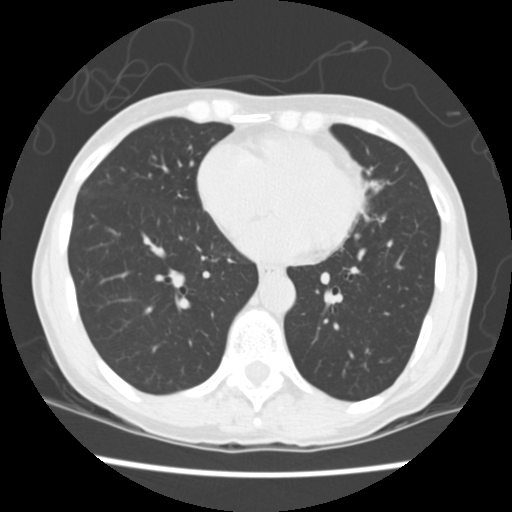
Axial chest CT slice 64 of 163 (counted from the lowest slice); tube voltage 120 kVp, convolution kernel STANDARD; slices 2.50 mm thick, image width 300 mm.
Pulmonary nodule at left=382, top=217, right=385, bottom=222 (box = the union of the readers' outlines on this slice), outlined by all four readers, two of them on this slice; longest diameter on this slice 3.2 mm on average over the two outlines (2.9–3.4 mm). Ratings, by the readers' most common answer with dissent counted, for the whole nodule: texture 5/5 (solid), all four readers agreeing; margin 5/5 (circumscribed) by three of four readers; the rest gave 4/5 (one); sphericity split among the readers: 3/5 (ovoid) (two), 4/5 (two); calcification solid calcification by three of four readers, absent (one); internal structure soft tissue, all four readers agreeing; subtlety 5/5 by three of four readers; the rest gave 4/5 (one); malignancy likelihood 1/5 by three of four readers; the rest gave 4/5 (one). Scale key (1–5): texture non-solid→solid, margin indistinct→circumscribed, sphericity linear→round, subtlety extremely subtle→obvious, malignancy likelihood highly unlikely→highly suspicious of cancer. Box edges are in pixels from the top-left corner of the image.